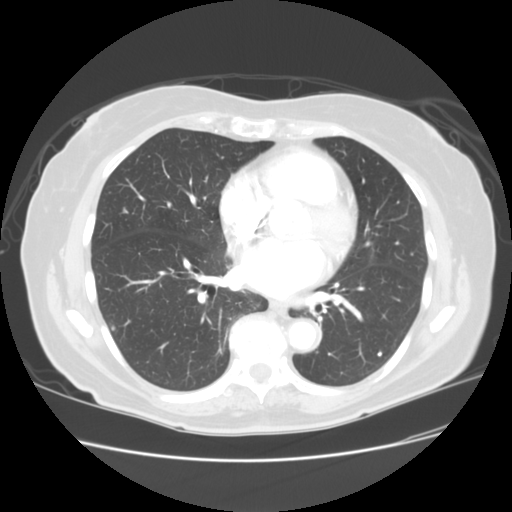
Axial chest CT slice 58 of 119 (counted from the lowest slice); 2.50 mm thick, image width 360 mm. Pulmonary nodule, outlined by all four readers. Box on this slice left=110, top=325, right=116, bottom=332, the union of the readers' outlines on this slice; longest diameter on this slice 4.6 mm on average over the four outlines (3.5–5.1 mm). The readers' prevailing ratings and who disagreed, for the whole nodule: texture 5/5 (solid), all four readers agreeing; margin 5/5 (circumscribed) by three of four readers; the rest gave 3/5 (one); sphericity 3/5 (ovoid) by two of four readers; the rest gave 4/5 (one), 5/5 (round) (one); calcification absent from all four readers; internal structure soft tissue, all four readers agreeing; subtlety 4/5 by two of four readers; the rest gave 3/5 (one), 5/5 (one); most readers (three of four) put malignancy likelihood at 3/5, others 2/5 (one). Scale key (1–5): texture non-solid→solid, margin indistinct→circumscribed, sphericity linear→round, subtlety extremely subtle→obvious, malignancy likelihood highly unlikely→highly suspicious of cancer. Box edges are in pixels from the top-left corner of the image.
Scan settings: 120 kVp, STANDARD reconstruction kernel.